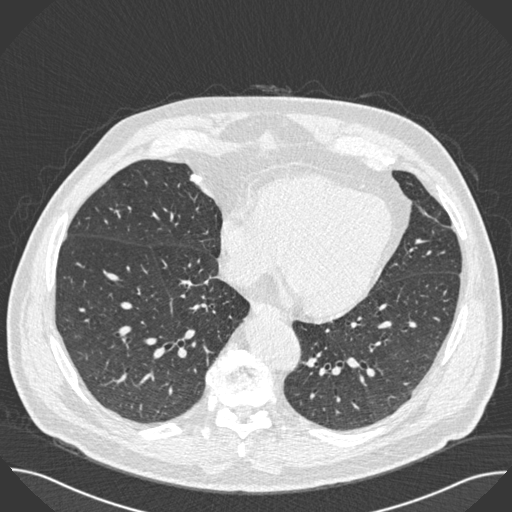
Axial chest CT slice 213 of 493 (counted from the lowest slice); tube voltage 120 kVp, convolution kernel B30f; slices 0.75 mm thick, image width 390 mm.
Pulmonary nodule outlined by all four readers; box left=190, top=174, right=202, bottom=185 (the union of the readers' outlines on this slice); the four outlines give a longest diameter on this slice between 8.9 and 9.8 mm. The readers' ratings, as ranges where they differ, for the whole nodule: texture 5/5 (solid) from all four readers; margin 5/5 (circumscribed) from all four readers; sphericity from 3/5 (ovoid) to 4/5 across the four readers; calcification: solid calcification (three), central calcification (one); internal structure soft tissue, all four readers agreeing; subtlety rated between 4 and 5 out of 5 by the four readers; malignancy likelihood 1/5 from all four readers. Scale key (1–5): texture non-solid→solid, margin indistinct→circumscribed, sphericity linear→round, subtlety extremely subtle→obvious, malignancy likelihood highly unlikely→highly suspicious of cancer. Box edges are in pixels from the top-left corner of the image.